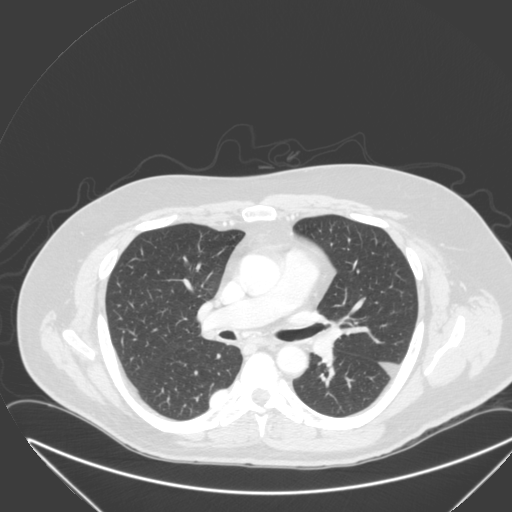
One axial slice (187 of 315, counting up from the lowest) of a chest CT acquired at 120 kVp with the B kernel; the image is 425 mm wide and the slice is 2.00 mm thick.
Pulmonary nodule, outlined by one of the four readers. Box on this slice left=210, top=390, right=226, bottom=407, that reader's outline on this slice; longest diameter on this slice 19.4 mm. That reader's ratings, for the whole nodule: texture 5/5 (solid); margin 4/5; sphericity 2/5; calcification absent; internal structure soft tissue; subtlety 5/5; malignancy likelihood 4/5. Scale key (1–5): texture non-solid→solid, margin indistinct→circumscribed, sphericity linear→round, subtlety extremely subtle→obvious, malignancy likelihood highly unlikely→highly suspicious of cancer. Box edges are in pixels from the top-left corner of the image.